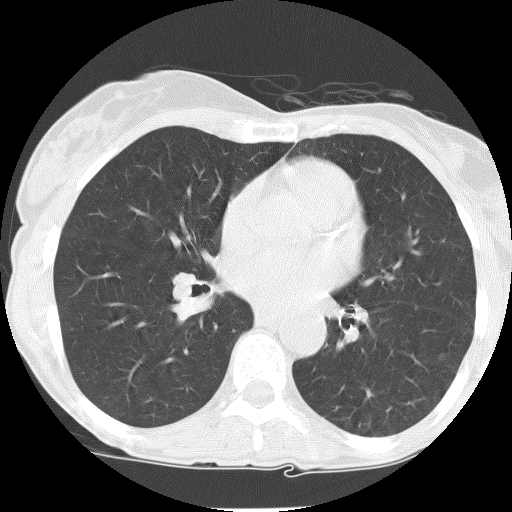
This is axial slice 69 of 127 (slice 1 is the lowest) of a chest CT; the image is 268 mm wide and the slice is 2.50 mm thick. Pulmonary nodule outlined by one of the four readers; box left=439, top=354, right=445, bottom=360 (that reader's outline on this slice); longest diameter on this slice 4.4 mm. Ratings by that reader, for the whole nodule: texture 1/5 (non-solid); margin 2/5; sphericity 5/5 (round); calcification absent; internal structure soft tissue; subtlety 1/5; malignancy likelihood 3/5. Scale key (1–5): texture non-solid→solid, margin indistinct→circumscribed, sphericity linear→round, subtlety extremely subtle→obvious, malignancy likelihood highly unlikely→highly suspicious of cancer. Box edges are in pixels from the top-left corner of the image.
Tube voltage 140 kVp; convolution kernel BONE.